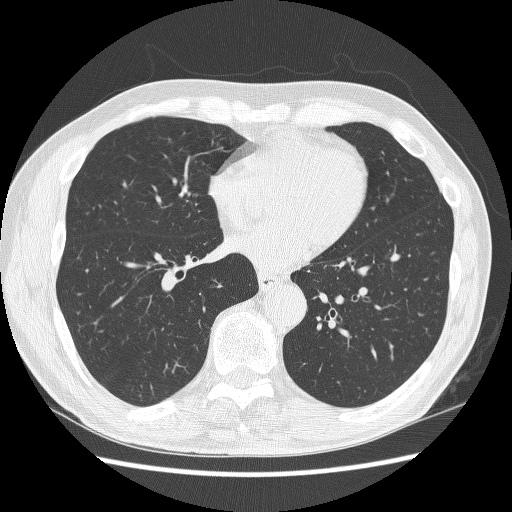
Axial chest CT slice 106 of 270 (counted from the lowest slice); tube voltage 120 kVp, convolution kernel BONE; slices 1.25 mm thick, image width 360 mm.
No nodule of 3 mm or larger was outlined by any of the four readers on this slice.